One axial slice (200 of 315, counting up from the lowest) of a chest CT acquired at 120 kVp with the B kernel; the image is 425 mm wide and the slice is 2.00 mm thick.
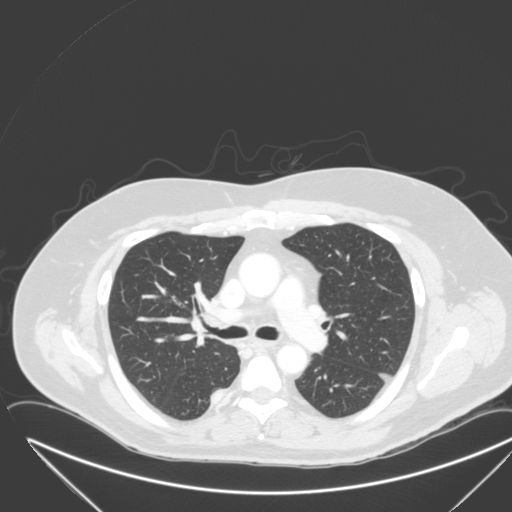
Pulmonary nodule, outlined by one of the four readers. Box on this slice left=212, top=390, right=225, bottom=403, that reader's outline on this slice; longest diameter on this slice 15.3 mm. That reader's ratings, for the whole nodule: texture 5/5 (solid); margin 4/5; sphericity 2/5; calcification absent; internal structure soft tissue; subtlety 5/5; malignancy likelihood 4/5. Scale key (1–5): texture non-solid→solid, margin indistinct→circumscribed, sphericity linear→round, subtlety extremely subtle→obvious, malignancy likelihood highly unlikely→highly suspicious of cancer. Box edges are in pixels from the top-left corner of the image.